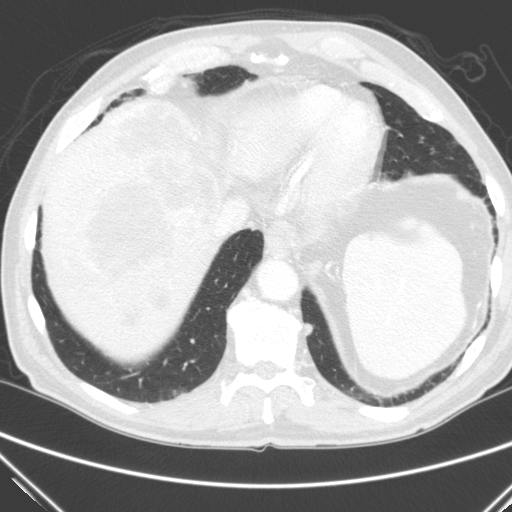
Axial slice 53 of 290 of a chest CT (slice 1 is the lowest), reconstructed with the C kernel at 120 kVp; 2.00 mm slice thickness and 349 mm image width.
Pulmonary nodule outlined by all four readers; box left=304, top=323, right=313, bottom=336 (the union of the readers' outlines on this slice); median longest diameter on this slice 8.7 mm (readers' outlines 8.2–9.1 mm). Median ratings and the readers' spread, for the whole nodule: texture 5/5 (solid), all four readers agreeing; margin 4/5 at the median of four readers, spread 4/5 to 5/5 (circumscribed); median sphericity 3/5 (ovoid) (readers ranged 2/5 to 4/5); calcification absent, all four readers agreeing; internal structure soft tissue, all four readers agreeing; median subtlety 4/5 (readers ranged 3–5); malignancy likelihood 3/5 at the median of four readers, spread 3–4. Scale key (1–5): texture non-solid→solid, margin indistinct→circumscribed, sphericity linear→round, subtlety extremely subtle→obvious, malignancy likelihood highly unlikely→highly suspicious of cancer. Box edges are in pixels from the top-left corner of the image.